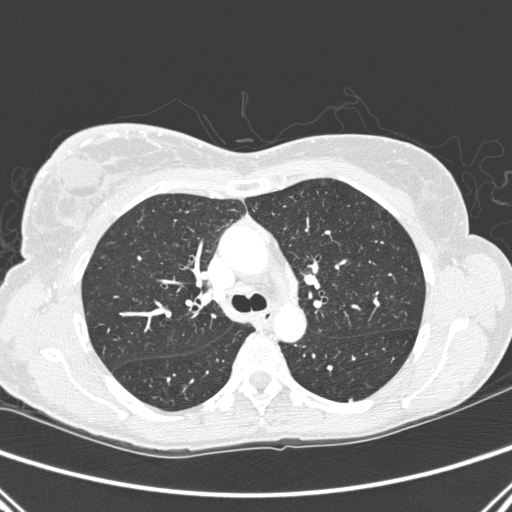
This is axial slice 182 of 275 (slice 1 is the lowest) of a chest CT; the image is 337 mm wide and the slice is 1.00 mm thick. Pulmonary nodule, outlined by two of the four readers. Box on this slice left=348, top=397, right=353, bottom=402, the union of the readers' outlines on this slice; the two outlines give a longest diameter on this slice between 3.3 and 4.2 mm. The readers' ratings, as ranges where they differ, for the whole nodule: texture 5/5 (solid), both readers agreeing; margin from 4/5 to 5/5 (circumscribed) across the two readers; sphericity 5/5 (round) from both readers; calcification absent, both readers agreeing; internal structure soft tissue, both readers agreeing; subtlety from 2/5 to 4/5 across the two readers; malignancy likelihood 1/5 from both readers. Scale key (1–5): texture non-solid→solid, margin indistinct→circumscribed, sphericity linear→round, subtlety extremely subtle→obvious, malignancy likelihood highly unlikely→highly suspicious of cancer. Box edges are in pixels from the top-left corner of the image.
Scan settings: 120 kVp, D reconstruction kernel.